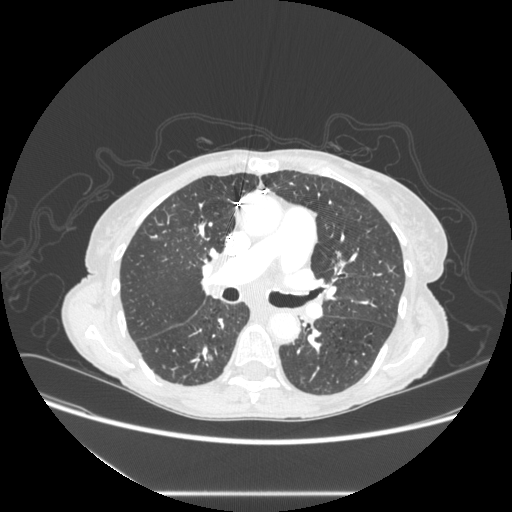
Axial slice 174 of 289 of a chest CT (slice 1 is the lowest), reconstructed with the STANDARD kernel at 120 kVp; 1.25 mm slice thickness and 391 mm image width.
Pulmonary nodule at left=202, top=346, right=213, bottom=361 (box = the union of the readers' outlines on this slice), outlined by all four readers; median longest diameter on this slice 5.1 mm (readers' outlines 4.9–12.3 mm). Median ratings and the readers' spread, for the whole nodule: texture 4.5/5 at the median of four readers, spread 4/5 to 5/5 (solid); margin 4/5, all four readers agreeing; median sphericity 3/5 (ovoid) (readers ranged 3/5 (ovoid) to 5/5 (round)); calcification absent from all four readers; internal structure soft tissue from all four readers; subtlety 5/5 at the median of four readers, spread 4–5; malignancy likelihood 4.5/5 at the median of four readers, spread 3–5. Scale key (1–5): texture non-solid→solid, margin indistinct→circumscribed, sphericity linear→round, subtlety extremely subtle→obvious, malignancy likelihood highly unlikely→highly suspicious of cancer. Box edges are in pixels from the top-left corner of the image.